Axial chest CT slice 115 of 252 (counted from the lowest slice); tube voltage 120 kVp, convolution kernel BONE; slices 1.25 mm thick, image width 360 mm.
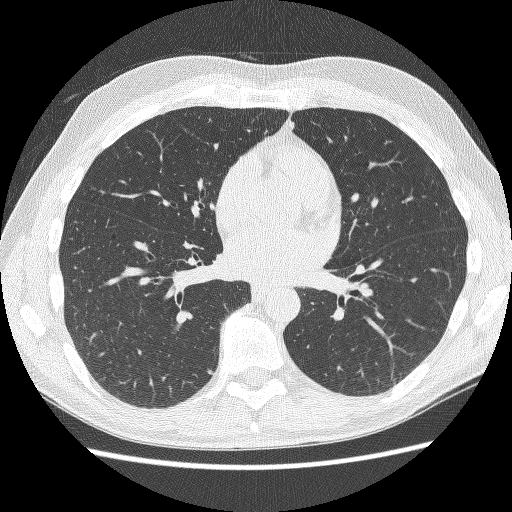
Pulmonary nodule, outlined by one of the four readers. Box on this slice left=207, top=370, right=214, bottom=375, that reader's outline on this slice; longest diameter on this slice 5.5 mm. That reader's ratings, for the whole nodule: texture 5/5 (solid); margin 5/5 (circumscribed); sphericity 4/5; calcification absent; internal structure soft tissue; subtlety 4/5; malignancy likelihood 2/5. Scale key (1–5): texture non-solid→solid, margin indistinct→circumscribed, sphericity linear→round, subtlety extremely subtle→obvious, malignancy likelihood highly unlikely→highly suspicious of cancer. Box edges are in pixels from the top-left corner of the image.